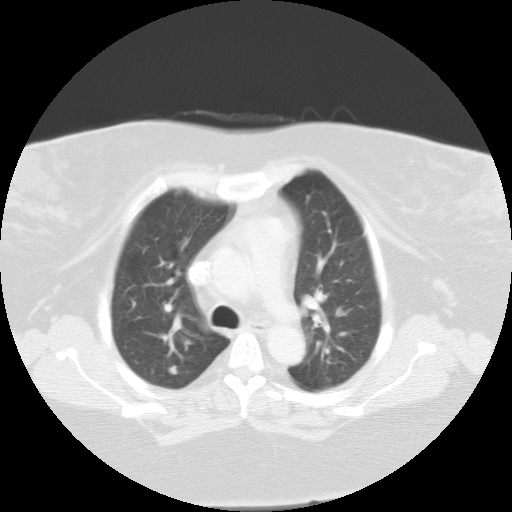
Slice 77/102 of a chest CT, counting up from the lowest; image width 414 mm, slice thickness 3.00 mm. Pulmonary nodule outlined by three of the four readers; box left=169, top=365, right=178, bottom=375 (the union of the readers' outlines on this slice); longest diameter on this slice 6.9 mm on average over the three outlines (4.0–8.3 mm). Ratings, by the readers' most common answer with dissent counted, for the whole nodule: texture split among the readers: 2/5 (one), 4/5 (one), 5/5 (solid) (one); margin 4/5 by two of three readers; the rest gave 3/5 (one); sphericity 4/5, all three readers agreeing; calcification absent from all three readers; internal structure soft tissue from all three readers; subtlety split among the readers: 1/5 (one), 3/5 (one), 5/5 (one); most readers (two of three) put malignancy likelihood at 3/5, others 2/5 (one). Scale key (1–5): texture non-solid→solid, margin indistinct→circumscribed, sphericity linear→round, subtlety extremely subtle→obvious, malignancy likelihood highly unlikely→highly suspicious of cancer. Box edges are in pixels from the top-left corner of the image.
Tube voltage 135 kVp; convolution kernel FC01.